Chest CT, axial plane, 120 kVp, kernel BONE. Slice 77/259 from the bottom of the scan; thickness 1.25 mm; image width 360 mm.
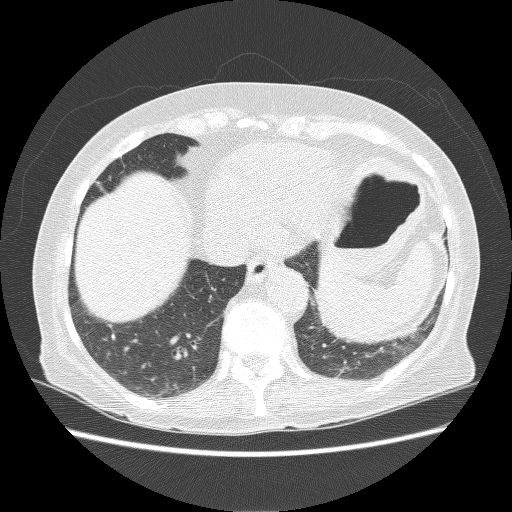
Pulmonary nodule outlined by all four readers; box left=110, top=333, right=116, bottom=340 (the union of the readers' outlines on this slice); the four outlines give a longest diameter on this slice between 4.1 and 6.0 mm. The readers' ratings, as ranges where they differ, for the whole nodule: texture 5/5 (solid), all four readers agreeing; margin 5/5 (circumscribed), all four readers agreeing; sphericity from 4/5 to 5/5 (round) across the four readers; calcification solid calcification from all four readers; internal structure soft tissue from all four readers; subtlety from 4/5 to 5/5 across the four readers; malignancy likelihood 1/5 from all four readers. Scale key (1–5): texture non-solid→solid, margin indistinct→circumscribed, sphericity linear→round, subtlety extremely subtle→obvious, malignancy likelihood highly unlikely→highly suspicious of cancer. Box edges are in pixels from the top-left corner of the image.